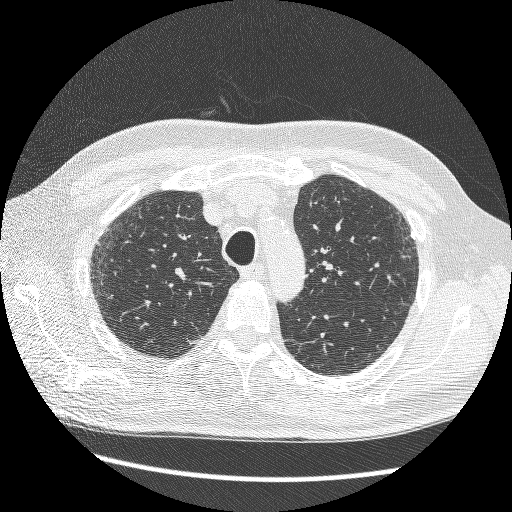
This is axial slice 202 of 264 (slice 1 is the lowest) of a chest CT; the image is 360 mm wide and the slice is 1.25 mm thick. Pulmonary nodule outlined by three of the four readers; box left=410, top=231, right=416, bottom=240 (the union of the readers' outlines on this slice); median longest diameter on this slice 6.3 mm (readers' outlines 6.0–6.9 mm). Ratings, median across the readers with their spread, for the whole nodule: texture 5/5 (solid) from all three readers; median margin 5/5 (circumscribed) (readers ranged 4/5 to 5/5 (circumscribed)); median sphericity 2/5 (readers ranged 1/5 (linear) to 3/5 (ovoid)); calcification solid calcification from all three readers; internal structure soft tissue, all three readers agreeing; median subtlety 2/5 (readers ranged 1–4); malignancy likelihood 1/5 from all three readers. Scale key (1–5): texture non-solid→solid, margin indistinct→circumscribed, sphericity linear→round, subtlety extremely subtle→obvious, malignancy likelihood highly unlikely→highly suspicious of cancer. Box edges are in pixels from the top-left corner of the image.
Tube voltage 120 kVp; convolution kernel BONE.